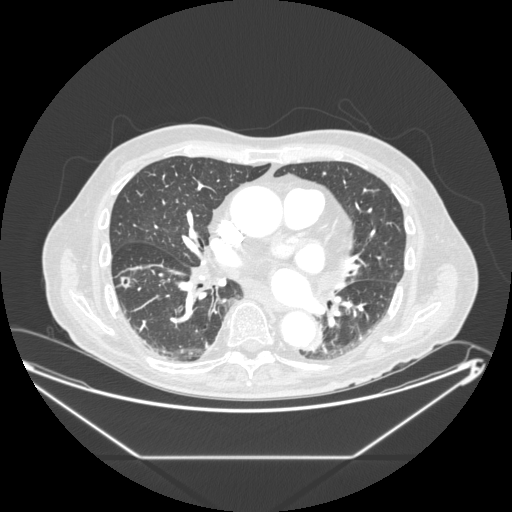
Slice 89/214 of a chest CT, counting up from the lowest; image width 450 mm, slice thickness 1.25 mm. Pulmonary nodule, outlined by all four readers. Box on this slice left=119, top=276, right=130, bottom=289, the union of the readers' outlines on this slice; median longest diameter on this slice 12.0 mm (readers' outlines 11.5–12.7 mm). Ratings, median across the readers with their spread, for the whole nodule: texture 5/5 (solid) at the median of four readers, spread 4/5 to 5/5 (solid); margin 3.5/5 at the median of four readers, spread 2/5 to 5/5 (circumscribed); sphericity 4.5/5 at the median of four readers, spread 4/5 to 5/5 (round); calcification absent, all four readers agreeing; internal structure soft tissue, all four readers agreeing; median subtlety 4/5 (readers ranged 4–5); median malignancy likelihood 3/5 (readers ranged 3–5). Scale key (1–5): texture non-solid→solid, margin indistinct→circumscribed, sphericity linear→round, subtlety extremely subtle→obvious, malignancy likelihood highly unlikely→highly suspicious of cancer. Box edges are in pixels from the top-left corner of the image.
Scan settings: 120 kVp, STANDARD reconstruction kernel.